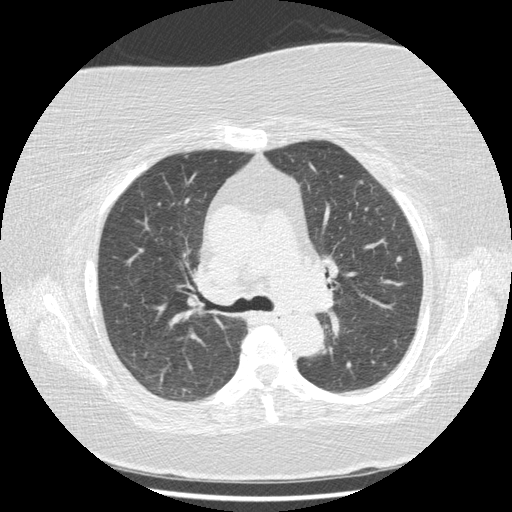
One axial slice (283 of 417, counting up from the lowest) of a chest CT acquired at 120 kVp with the STANDARD kernel; the image is 360 mm wide and the slice is 1.25 mm thick.
Pulmonary nodule at left=395, top=255, right=402, bottom=263 (box = the union of the readers' outlines on this slice), outlined by three of the four readers; longest diameter on this slice 5.5 mm on average over the three outlines (5.4–5.7 mm). Ratings, by the readers' most common answer with dissent counted, for the whole nodule: texture 5/5 (solid) by two of three readers; the rest gave 4/5 (one); most readers (two of three) put margin at 4/5, others 5/5 (circumscribed) (one); most readers (two of three) put sphericity at 4/5, others 5/5 (round) (one); calcification absent from all three readers; internal structure soft tissue, all three readers agreeing; subtlety 4/5 by two of three readers; the rest gave 5/5 (one); malignancy likelihood 3/5 by two of three readers; the rest gave 2/5 (one). Scale key (1–5): texture non-solid→solid, margin indistinct→circumscribed, sphericity linear→round, subtlety extremely subtle→obvious, malignancy likelihood highly unlikely→highly suspicious of cancer. Box edges are in pixels from the top-left corner of the image.